Axial chest CT slice 190 of 305 (counted from the lowest slice); tube voltage 140 kVp, convolution kernel B; slices 2.00 mm thick, image width 427 mm.
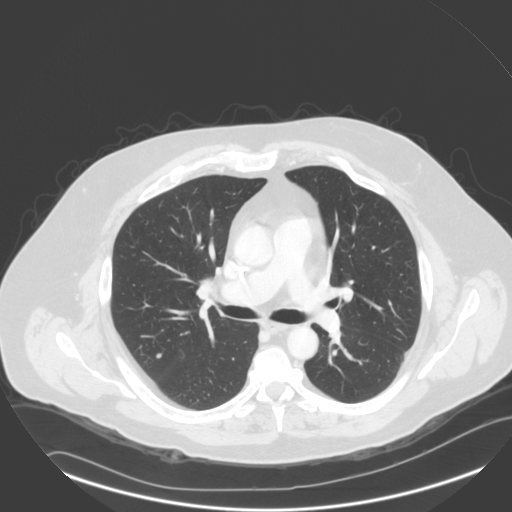
Pulmonary nodule at left=155, top=353, right=162, bottom=359 (box = the union of the readers' outlines on this slice), outlined by all four readers; longest diameter on this slice 5.7 mm on average over the four outlines (4.2–6.7 mm). The readers' prevailing ratings and who disagreed, for the whole nodule: texture 5/5 (solid), all four readers agreeing; margin 5/5 (circumscribed) from all four readers; sphericity 4/5 by three of four readers; the rest gave 5/5 (round) (one); calcification absent from all four readers; internal structure soft tissue from all four readers; most readers (three of four) put subtlety at 5/5, others 4/5 (one); most readers (three of four) put malignancy likelihood at 3/5, others 2/5 (one). Scale key (1–5): texture non-solid→solid, margin indistinct→circumscribed, sphericity linear→round, subtlety extremely subtle→obvious, malignancy likelihood highly unlikely→highly suspicious of cancer. Box edges are in pixels from the top-left corner of the image.